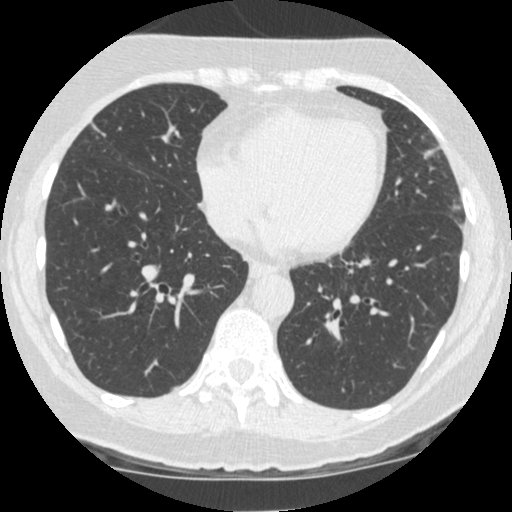
Axial chest CT slice 167 of 481 (counted from the lowest slice); tube voltage 120 kVp, convolution kernel STANDARD; slices 1.25 mm thick, image width 300 mm.
Pulmonary nodule, outlined by all four readers. Box on this slice left=423, top=149, right=435, bottom=158, the union of the readers' outlines on this slice; the four outlines give a longest diameter on this slice between 4.7 and 8.1 mm. The readers' ratings, as ranges where they differ, for the whole nodule: texture 5/5 (solid) from all four readers; margin from 4/5 to 5/5 (circumscribed) across the four readers; sphericity from 4/5 to 5/5 (round) across the four readers; calcification absent from all four readers; internal structure soft tissue, all four readers agreeing; subtlety 4–5/5 (the readers disagree); malignancy likelihood rated between 2 and 5 out of 5 by the four readers. Scale key (1–5): texture non-solid→solid, margin indistinct→circumscribed, sphericity linear→round, subtlety extremely subtle→obvious, malignancy likelihood highly unlikely→highly suspicious of cancer. Box edges are in pixels from the top-left corner of the image.